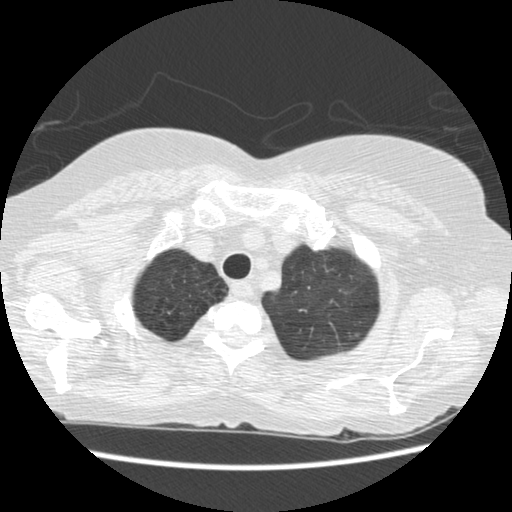
Slice 362/413 of a chest CT, counting up from the lowest; image width 320 mm, slice thickness 1.25 mm. Pulmonary nodule at left=354, top=333, right=361, bottom=337 (box = that reader's outline on this slice), outlined by one of the four readers; longest diameter on this slice 5.0 mm. That reader's ratings, for the whole nodule: texture 5/5 (solid); margin 5/5 (circumscribed); sphericity 4/5; calcification absent; internal structure soft tissue; subtlety 4/5; malignancy likelihood 4/5. Scale key (1–5): texture non-solid→solid, margin indistinct→circumscribed, sphericity linear→round, subtlety extremely subtle→obvious, malignancy likelihood highly unlikely→highly suspicious of cancer. Box edges are in pixels from the top-left corner of the image.
Tube voltage 120 kVp; convolution kernel STANDARD.